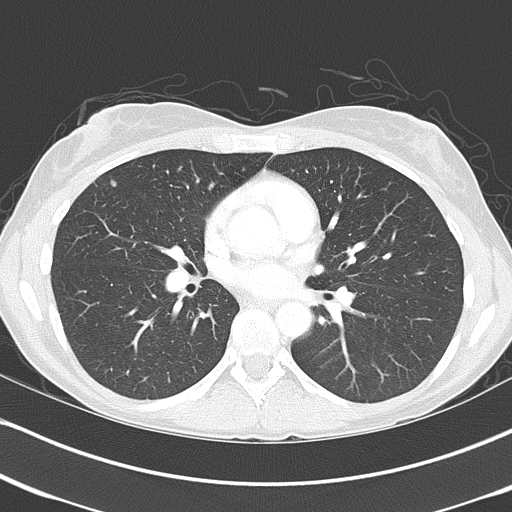
Chest CT, axial plane, 120 kVp, kernel B70f. Slice 213/368 from the bottom of the scan; thickness 2.00 mm; image width 319 mm.
Pulmonary nodule at left=110, top=179, right=117, bottom=187 (box = the union of the readers' outlines on this slice), outlined by all four readers; longest diameter on this slice 5.4 mm on average over the four outlines (5.0–5.9 mm). Ratings, by the readers' most common answer with dissent counted, for the whole nodule: texture 3/5 (part-solid) by two of four readers; the rest gave 4/5 (one), 5/5 (solid) (one); most readers (three of four) put margin at 4/5, others 2/5 (one); sphericity 3/5 (ovoid), all four readers agreeing; calcification absent, all four readers agreeing; internal structure soft tissue, all four readers agreeing; subtlety 4/5 by two of four readers; the rest gave 3/5 (one), 5/5 (one); malignancy likelihood split among the readers: 2/5 (two), 3/5 (two). Scale key (1–5): texture non-solid→solid, margin indistinct→circumscribed, sphericity linear→round, subtlety extremely subtle→obvious, malignancy likelihood highly unlikely→highly suspicious of cancer. Box edges are in pixels from the top-left corner of the image.